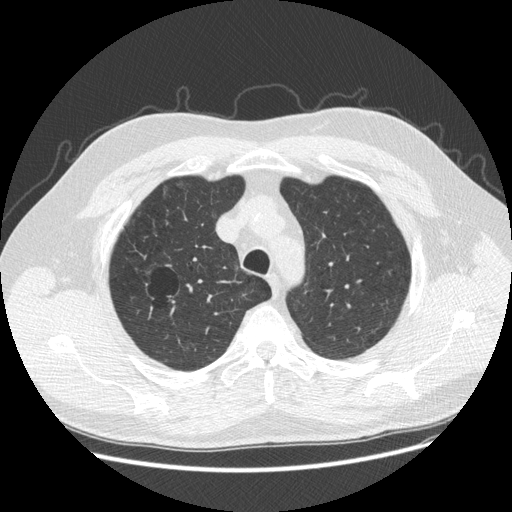
One axial slice (385 of 481, counting up from the lowest) of a chest CT acquired at 120 kVp with the STANDARD kernel; the image is 380 mm wide and the slice is 1.25 mm thick.
Pulmonary nodule, outlined by two of the four readers, one of them on this slice. Box on this slice left=163, top=186, right=167, bottom=196, the one reader's outline on this slice; longest diameter on this slice 8.0 mm. Median ratings and the readers' spread, for the whole nodule: texture 3.5/5 at the median of two readers, spread 3/5 (part-solid) to 4/5; median margin 3/5 (readers ranged 2/5 to 4/5); sphericity 2.5/5 at the median of two readers, spread 2/5 to 3/5 (ovoid); calcification absent from both readers; internal structure soft tissue from both readers; median subtlety 2/5 (readers ranged 1–3); malignancy likelihood 3/5 at the median of two readers, spread 2–4. Scale key (1–5): texture non-solid→solid, margin indistinct→circumscribed, sphericity linear→round, subtlety extremely subtle→obvious, malignancy likelihood highly unlikely→highly suspicious of cancer. Box edges are in pixels from the top-left corner of the image.